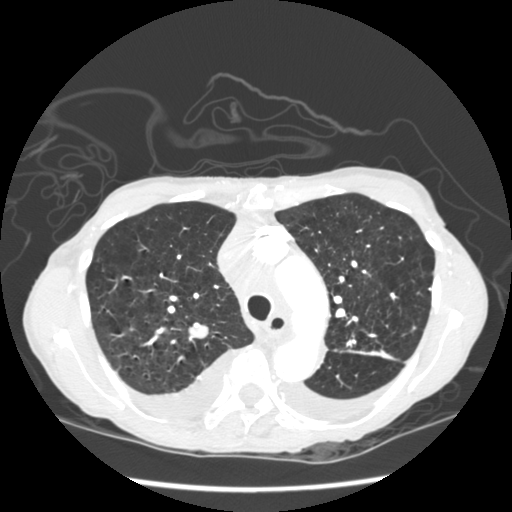
Axial chest CT slice 165 of 233 (counted from the lowest slice); tube voltage 120 kVp, convolution kernel STANDARD; slices 1.25 mm thick, image width 340 mm.
Pulmonary nodule outlined by all four readers; box left=188, top=322, right=210, bottom=339 (the union of the readers' outlines on this slice); median longest diameter on this slice 14.2 mm (readers' outlines 13.4–14.6 mm). Ratings, median across the readers with their spread, for the whole nodule: texture 5/5 (solid), all four readers agreeing; margin 5/5 (circumscribed) at the median of four readers, spread 4/5 to 5/5 (circumscribed); sphericity 3.5/5 at the median of four readers, spread 3/5 (ovoid) to 4/5; calcification absent from all four readers; internal structure soft tissue, all four readers agreeing; median subtlety 5/5 (readers ranged 4–5); malignancy likelihood 3/5 at the median of four readers, spread 2–4. Scale key (1–5): texture non-solid→solid, margin indistinct→circumscribed, sphericity linear→round, subtlety extremely subtle→obvious, malignancy likelihood highly unlikely→highly suspicious of cancer. Box edges are in pixels from the top-left corner of the image.